Axial slice 141 of 161 of a chest CT (slice 1 is the lowest), reconstructed with the B30f kernel at 120 kVp; 2.00 mm slice thickness and 300 mm image width.
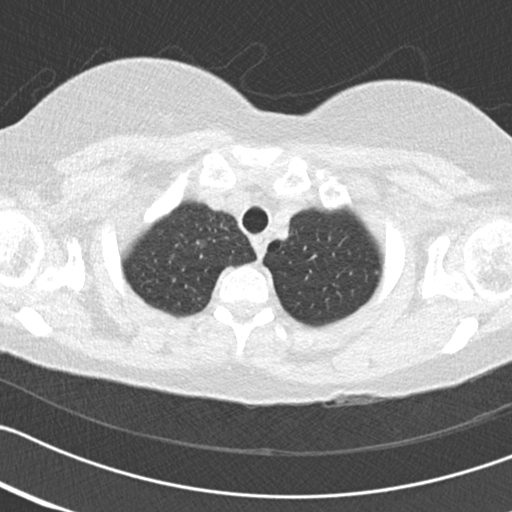
Pulmonary nodule outlined by one of the four readers; box left=197, top=240, right=207, bottom=248 (that reader's outline on this slice); longest diameter on this slice 6.8 mm. Ratings by that reader, for the whole nodule: texture 1/5 (non-solid); margin 1/5 (indistinct); sphericity 4/5; calcification absent; internal structure soft tissue; subtlety 2/5; malignancy likelihood 4/5. Scale key (1–5): texture non-solid→solid, margin indistinct→circumscribed, sphericity linear→round, subtlety extremely subtle→obvious, malignancy likelihood highly unlikely→highly suspicious of cancer. Box edges are in pixels from the top-left corner of the image.